Axial chest CT slice 96 of 141 (counted from the lowest slice); tube voltage 120 kVp, convolution kernel STANDARD; slices 2.50 mm thick, image width 360 mm.
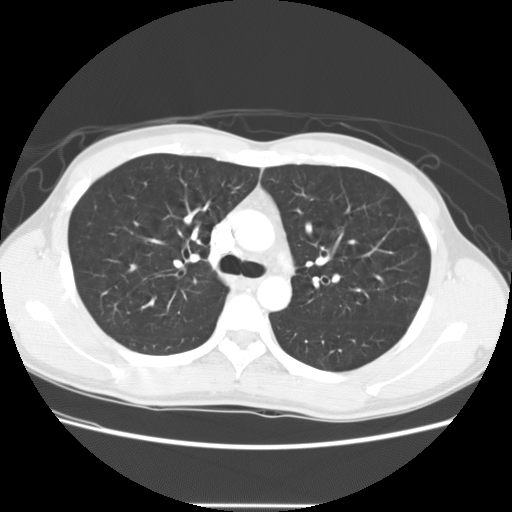
The readers outlined no nodule of 3 mm or more on this slice.